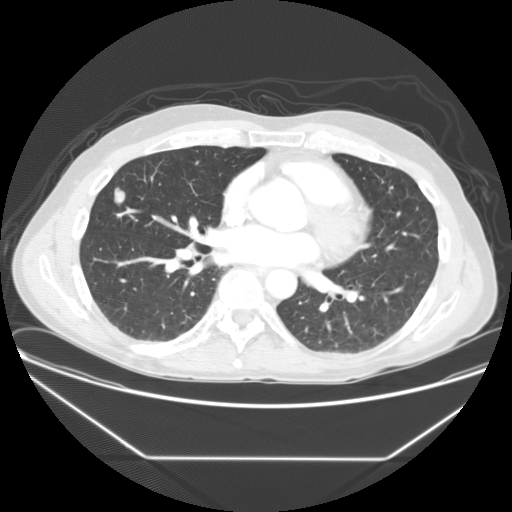
Chest CT, axial plane, 120 kVp, kernel STANDARD. Slice 73/137 from the bottom of the scan; thickness 2.50 mm; image width 400 mm.
Pulmonary nodule at left=113, top=187, right=125, bottom=206 (box = the union of the readers' outlines on this slice), outlined by all four readers; longest diameter on this slice 13.9 mm on average over the four outlines (13.1–15.2 mm). The readers' prevailing ratings and who disagreed, for the whole nodule: texture 5/5 (solid), all four readers agreeing; most readers (three of four) put margin at 5/5 (circumscribed), others 4/5 (one); most readers (three of four) put sphericity at 4/5, others 5/5 (round) (one); calcification absent from all four readers; internal structure soft tissue, all four readers agreeing; subtlety 5/5 by three of four readers; the rest gave 3/5 (one); malignancy likelihood 4/5 by two of four readers; the rest gave 2/5 (one), 3/5 (one). Scale key (1–5): texture non-solid→solid, margin indistinct→circumscribed, sphericity linear→round, subtlety extremely subtle→obvious, malignancy likelihood highly unlikely→highly suspicious of cancer. Box edges are in pixels from the top-left corner of the image.